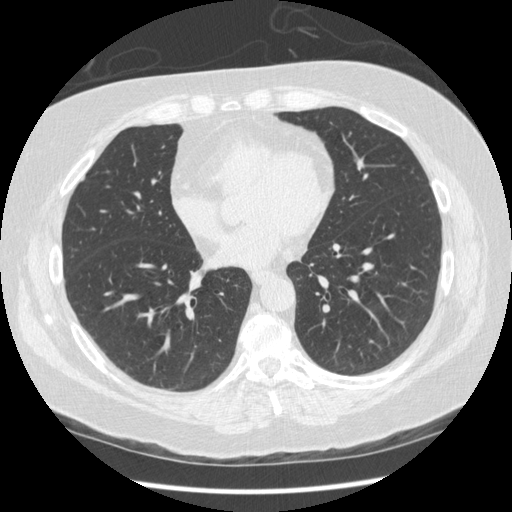
Axial chest CT slice 172 of 436 (counted from the lowest slice); 1.25 mm thick, image width 360 mm. Pulmonary nodule outlined by three of the four readers; box left=78, top=175, right=85, bottom=182 (the union of the readers' outlines on this slice); longest diameter on this slice 4.8 mm on average over the three outlines (3.5–6.5 mm). Ratings, by the readers' most common answer with dissent counted, for the whole nodule: texture 5/5 (solid) from all three readers; margin 5/5 (circumscribed) by two of three readers; the rest gave 4/5 (one); sphericity split among the readers: 2/5 (one), 3/5 (ovoid) (one), 4/5 (one); calcification absent, all three readers agreeing; internal structure soft tissue, all three readers agreeing; most readers (two of three) put subtlety at 5/5, others 3/5 (one); malignancy likelihood 2/5, all three readers agreeing. Scale key (1–5): texture non-solid→solid, margin indistinct→circumscribed, sphericity linear→round, subtlety extremely subtle→obvious, malignancy likelihood highly unlikely→highly suspicious of cancer. Box edges are in pixels from the top-left corner of the image.
Scan settings: 120 kVp, STANDARD reconstruction kernel.